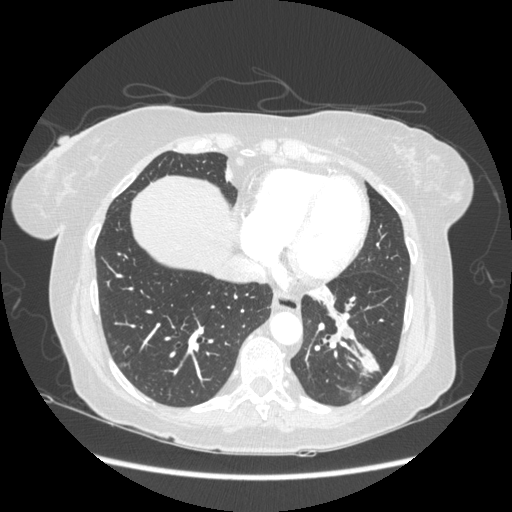
Slice 74/230 of a chest CT, counting up from the lowest; image width 380 mm, slice thickness 1.25 mm. Pulmonary nodule outlined by all four readers; box left=358, top=345, right=380, bottom=376 (the union of the readers' outlines on this slice); longest diameter on this slice 17.8–24.3 mm across the four outlines. Ratings across the readers, for the whole nodule: texture 5/5 (solid) from all four readers; margin from 3/5 to 5/5 (circumscribed) across the four readers; sphericity from 3/5 (ovoid) to 5/5 (round) across the four readers; calcification absent, all four readers agreeing; internal structure soft tissue, all four readers agreeing; subtlety 5/5, all four readers agreeing; malignancy likelihood rated between 3 and 5 out of 5 by the four readers. Scale key (1–5): texture non-solid→solid, margin indistinct→circumscribed, sphericity linear→round, subtlety extremely subtle→obvious, malignancy likelihood highly unlikely→highly suspicious of cancer. Box edges are in pixels from the top-left corner of the image.
Acquired at 120 kVp and reconstructed with the STANDARD kernel.